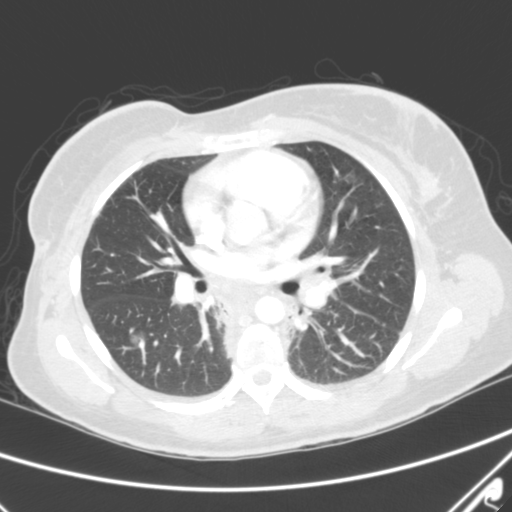
Axial chest CT slice 146 of 263 (counted from the lowest slice); 2.00 mm thick, image width 340 mm. Pulmonary nodule, outlined two times (the source holds three more outlines, not used). Box on this slice left=126, top=331, right=146, bottom=346, the union of the readers' outlines on this slice; longest diameter on this slice 10.9–13.5 mm across the two outlines. The readers' ratings, as ranges where they differ, for the whole nodule: texture from 1/5 (non-solid) to 3/5 (part-solid) across the two readers; margin from 2/5 to 3/5 across the two readers; sphericity from 3/5 (ovoid) to 4/5 across the two readers; calcification absent, both readers agreeing; internal structure soft tissue from both readers; subtlety 3/5 from both readers; malignancy likelihood from 2/5 to 4/5 across the two readers. Scale key (1–5): texture non-solid→solid, margin indistinct→circumscribed, sphericity linear→round, subtlety extremely subtle→obvious, malignancy likelihood highly unlikely→highly suspicious of cancer. Box edges are in pixels from the top-left corner of the image.
Scan settings: 120 kVp, B reconstruction kernel.